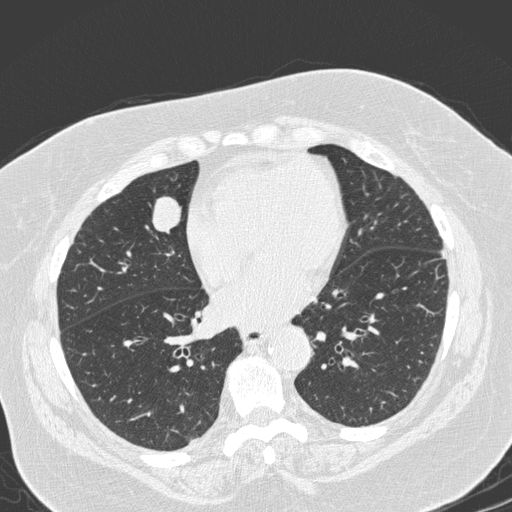
One axial slice (91 of 280, counting up from the lowest) of a chest CT acquired at 120 kVp with the D kernel; the image is 341 mm wide and the slice is 1.00 mm thick.
Pulmonary nodule, outlined by all four readers. Box on this slice left=151, top=195, right=182, bottom=233, the union of the readers' outlines on this slice; the four outlines give a longest diameter on this slice between 23.3 and 26.2 mm. The readers' ratings, as ranges where they differ, for the whole nodule: texture 5/5 (solid) from all four readers; margin from 4/5 to 5/5 (circumscribed) across the four readers; sphericity from 3/5 (ovoid) to 5/5 (round) across the four readers; calcification absent, all four readers agreeing; internal structure soft tissue from all four readers; subtlety 5/5, all four readers agreeing; malignancy likelihood 2–5/5 (the readers disagree). Scale key (1–5): texture non-solid→solid, margin indistinct→circumscribed, sphericity linear→round, subtlety extremely subtle→obvious, malignancy likelihood highly unlikely→highly suspicious of cancer. Box edges are in pixels from the top-left corner of the image.